Axial slice 226 of 477 of a chest CT (slice 1 is the lowest), reconstructed with the STANDARD kernel at 120 kVp; 1.25 mm slice thickness and 360 mm image width.
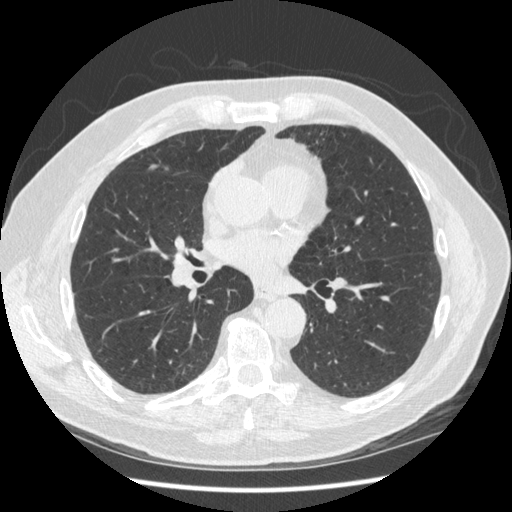
Pulmonary nodule outlined by two of the four readers; box left=148, top=163, right=159, bottom=171 (the union of the readers' outlines on this slice); longest diameter on this slice 8.3 mm on average over the two outlines (7.9–8.8 mm). Ratings, by the readers' most common answer with dissent counted, for the whole nodule: texture 5/5 (solid) from both readers; margin split among the readers: 4/5 (one), 5/5 (circumscribed) (one); sphericity split among the readers: 2/5 (one), 5/5 (round) (one); calcification absent, both readers agreeing; internal structure soft tissue from both readers; subtlety 3/5, both readers agreeing; malignancy likelihood split among the readers: 2/5 (one), 3/5 (one). Scale key (1–5): texture non-solid→solid, margin indistinct→circumscribed, sphericity linear→round, subtlety extremely subtle→obvious, malignancy likelihood highly unlikely→highly suspicious of cancer. Box edges are in pixels from the top-left corner of the image.